Chest CT, axial plane, 120 kVp, kernel LUNG. Slice 122/197 from the bottom of the scan; thickness 1.25 mm; image width 360 mm.
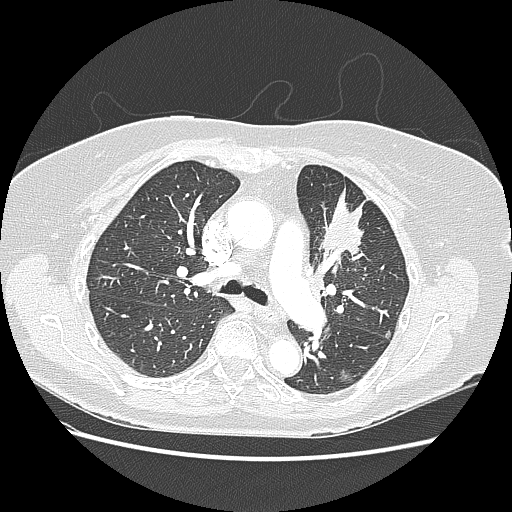
Two pulmonary nodules on this slice, listed from the image's left to its right. (1) Pulmonary nodule, outlined by three of the four readers. Box on this slice left=337, top=368, right=355, bottom=385, the union of the readers' outlines on this slice; longest diameter on this slice 12.4 mm on average over the three outlines (10.7–13.5 mm). Ratings, by the readers' most common answer with dissent counted, for the whole nodule: texture 1/5 (non-solid) by two of three readers; the rest gave 2/5 (one); margin 4/5 by two of three readers; the rest gave 1/5 (indistinct) (one); sphericity 3/5 (ovoid) by two of three readers; the rest gave 4/5 (one); calcification absent, all three readers agreeing; internal structure soft tissue from all three readers; most readers (two of three) put subtlety at 4/5, others 3/5 (one); most readers (two of three) put malignancy likelihood at 4/5, others 2/5 (one). (2) Pulmonary nodule at left=386, top=331, right=392, bottom=339 (box = that reader's outline on this slice), outlined by one of the four readers; longest diameter on this slice 5.7 mm. That reader's ratings, for the whole nodule: texture 2/5; margin 1/5 (indistinct); sphericity 3/5 (ovoid); calcification absent; internal structure soft tissue; subtlety 1/5; malignancy likelihood 3/5. Scale key (1–5): texture non-solid→solid, margin indistinct→circumscribed, sphericity linear→round, subtlety extremely subtle→obvious, malignancy likelihood highly unlikely→highly suspicious of cancer. Box edges are in pixels from the top-left corner of the image.